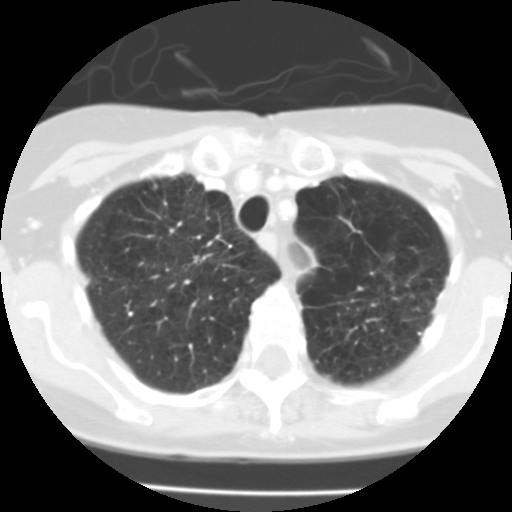
Axial chest CT slice 82 of 100 (counted from the lowest slice); tube voltage 135 kVp, convolution kernel FC01; slices 3.00 mm thick, image width 276 mm.
Pulmonary nodule outlined by two of the four readers; box left=153, top=184, right=157, bottom=189 (the union of the readers' outlines on this slice); median longest diameter on this slice 2.8 mm (readers' outlines 2.7–2.9 mm). Ratings, median across the readers with their spread, for the whole nodule: texture 5/5 (solid), both readers agreeing; margin 5/5 (circumscribed), both readers agreeing; sphericity 5/5 (round), both readers agreeing; calcification solid calcification, both readers agreeing; internal structure soft tissue from both readers; subtlety 4/5 from both readers; malignancy likelihood 1/5, both readers agreeing. Scale key (1–5): texture non-solid→solid, margin indistinct→circumscribed, sphericity linear→round, subtlety extremely subtle→obvious, malignancy likelihood highly unlikely→highly suspicious of cancer. Box edges are in pixels from the top-left corner of the image.